Axial chest CT slice 261 of 423 (counted from the lowest slice); tube voltage 120 kVp, convolution kernel B30f; slices 0.75 mm thick, image width 266 mm.
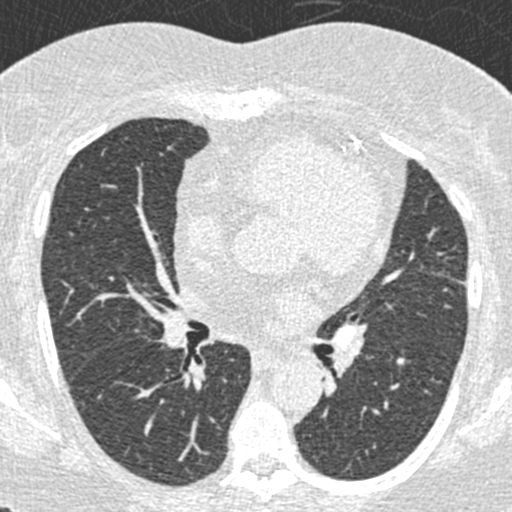
Pulmonary nodule outlined by all four readers, three of them on this slice; box left=396, top=357, right=405, bottom=366 (the union of the readers' outlines on this slice); longest diameter on this slice 4.5 mm on average over the three outlines (3.7–5.6 mm). Ratings, by the readers' most common answer with dissent counted, for the whole nodule: texture 5/5 (solid) from all four readers; margin 5/5 (circumscribed), all four readers agreeing; sphericity 3/5 (ovoid) by two of four readers; the rest gave 4/5 (one), 5/5 (round) (one); calcification solid calcification, all four readers agreeing; internal structure soft tissue, all four readers agreeing; subtlety 5/5 by three of four readers; the rest gave 4/5 (one); malignancy likelihood 1/5 from all four readers. Scale key (1–5): texture non-solid→solid, margin indistinct→circumscribed, sphericity linear→round, subtlety extremely subtle→obvious, malignancy likelihood highly unlikely→highly suspicious of cancer. Box edges are in pixels from the top-left corner of the image.